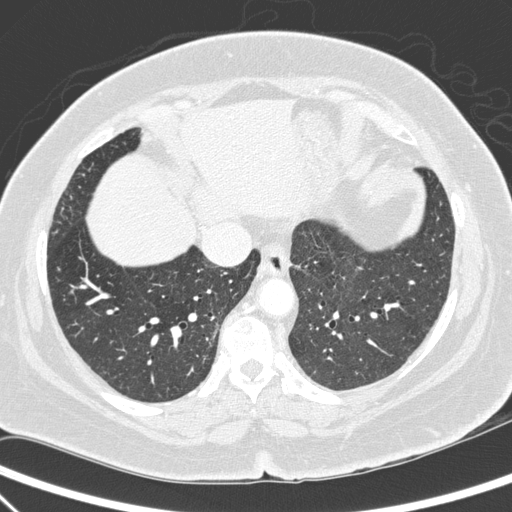
This is axial slice 90 of 272 (slice 1 is the lowest) of a chest CT; the image is 346 mm wide and the slice is 1.00 mm thick. Pulmonary nodule outlined by two of the four readers; box left=354, top=266, right=364, bottom=270 (the union of the readers' outlines on this slice); longest diameter on this slice 4.7 mm on average over the two outlines (2.1–7.3 mm). The readers' prevailing ratings and who disagreed, for the whole nodule: texture 5/5 (solid) from both readers; margin split among the readers: 4/5 (one), 5/5 (circumscribed) (one); sphericity split among the readers: 2/5 (one), 4/5 (one); calcification absent, both readers agreeing; internal structure soft tissue, both readers agreeing; subtlety split among the readers: 1/5 (one), 4/5 (one); malignancy likelihood split among the readers: 1/5 (one), 3/5 (one). Scale key (1–5): texture non-solid→solid, margin indistinct→circumscribed, sphericity linear→round, subtlety extremely subtle→obvious, malignancy likelihood highly unlikely→highly suspicious of cancer. Box edges are in pixels from the top-left corner of the image.
Acquired at 140 kVp and reconstructed with the D kernel.